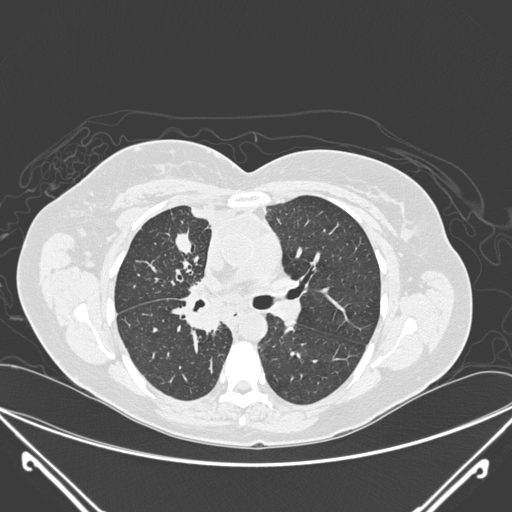
Chest CT, axial plane, 120 kVp, kernel D. Slice 163/275 from the bottom of the scan; thickness 1.00 mm; image width 400 mm.
Pulmonary nodule, outlined by all four readers. Box on this slice left=175, top=229, right=191, bottom=256, the union of the readers' outlines on this slice; median longest diameter on this slice 18.1 mm (readers' outlines 16.3–21.3 mm). Median ratings and the readers' spread, for the whole nodule: texture 5/5 (solid) from all four readers; median margin 4/5 (readers ranged 3/5 to 5/5 (circumscribed)); sphericity 2.5/5 at the median of four readers, spread 2/5 to 5/5 (round); calcification: absent (three), central calcification (one); internal structure soft tissue from all four readers; subtlety 5/5 from all four readers; median malignancy likelihood 3.5/5 (readers ranged 1–5). Scale key (1–5): texture non-solid→solid, margin indistinct→circumscribed, sphericity linear→round, subtlety extremely subtle→obvious, malignancy likelihood highly unlikely→highly suspicious of cancer. Box edges are in pixels from the top-left corner of the image.